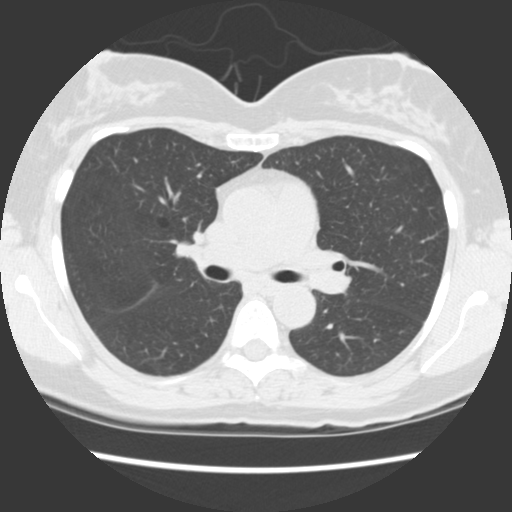
Chest CT, axial plane, 120 kVp, kernel STANDARD. Slice 80/140 from the bottom of the scan; thickness 2.50 mm; image width 310 mm.
The readers outlined no nodule of 3 mm or more on this slice.